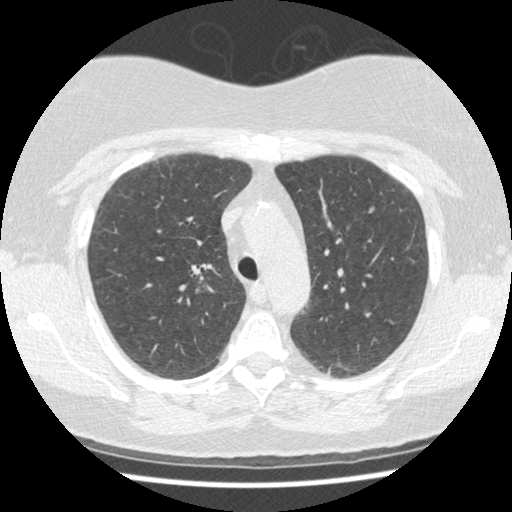
This is axial slice 290 of 401 (slice 1 is the lowest) of a chest CT; the image is 320 mm wide and the slice is 1.25 mm thick. Pulmonary nodule outlined by all four readers; box left=367, top=205, right=375, bottom=214 (the union of the readers' outlines on this slice); longest diameter on this slice 5.6 mm on average over the four outlines (5.4–6.2 mm). The readers' prevailing ratings and who disagreed, for the whole nodule: texture 5/5 (solid), all four readers agreeing; margin 5/5 (circumscribed) by two of four readers; the rest gave 3/5 (one), 4/5 (one); sphericity 3/5 (ovoid) by two of four readers; the rest gave 2/5 (one), 4/5 (one); calcification absent from all four readers; internal structure soft tissue from all four readers; subtlety 3/5 by two of four readers; the rest gave 2/5 (one), 4/5 (one); malignancy likelihood split among the readers: 2/5 (two), 3/5 (two). Scale key (1–5): texture non-solid→solid, margin indistinct→circumscribed, sphericity linear→round, subtlety extremely subtle→obvious, malignancy likelihood highly unlikely→highly suspicious of cancer. Box edges are in pixels from the top-left corner of the image.
Tube voltage 120 kVp; convolution kernel STANDARD.